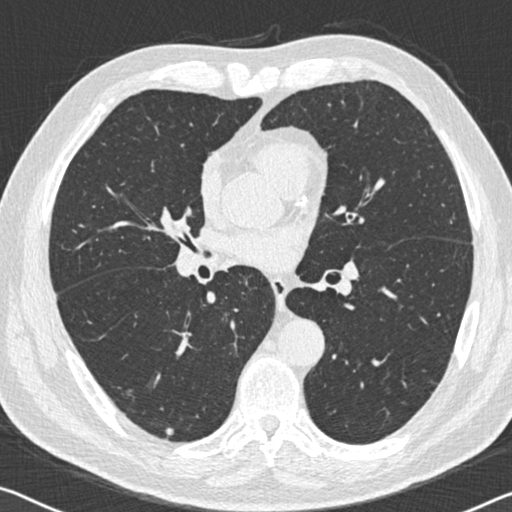
One axial slice (306 of 536, counting up from the lowest) of a chest CT acquired at 120 kVp with the B30f kernel; the image is 336 mm wide and the slice is 0.75 mm thick.
Pulmonary nodule outlined by three of the four readers; box left=164, top=427, right=174, bottom=437 (the union of the readers' outlines on this slice); longest diameter on this slice 6.6 mm on average over the three outlines (5.6–7.3 mm). Ratings, by the readers' most common answer with dissent counted, for the whole nodule: texture 5/5 (solid) by two of three readers; the rest gave 4/5 (one); margin 4/5 from all three readers; most readers (two of three) put sphericity at 3/5 (ovoid), others 4/5 (one); calcification absent by two of three readers, non-central calcification (one); internal structure soft tissue, all three readers agreeing; subtlety split among the readers: 3/5 (one), 4/5 (one), 5/5 (one); most readers (two of three) put malignancy likelihood at 2/5, others 3/5 (one). Scale key (1–5): texture non-solid→solid, margin indistinct→circumscribed, sphericity linear→round, subtlety extremely subtle→obvious, malignancy likelihood highly unlikely→highly suspicious of cancer. Box edges are in pixels from the top-left corner of the image.